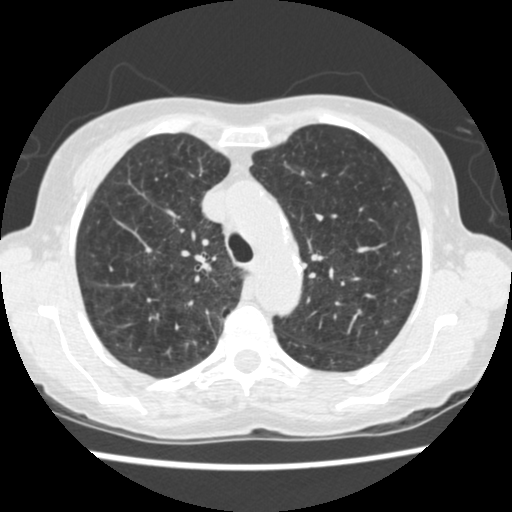
Axial chest CT slice 397 of 541 (counted from the lowest slice); tube voltage 120 kVp, convolution kernel STANDARD; slices 1.25 mm thick, image width 300 mm.
Pulmonary nodule, outlined by two of the four readers. Box on this slice left=358, top=310, right=362, bottom=315, the union of the readers' outlines on this slice; median longest diameter on this slice 3.2 mm (readers' outlines 2.9–3.4 mm). Median ratings and the readers' spread, for the whole nodule: texture 5/5 (solid), both readers agreeing; margin 5/5 (circumscribed), both readers agreeing; median sphericity 4/5 (readers ranged 3/5 (ovoid) to 5/5 (round)); calcification split among the readers: absent (one), solid calcification (one); internal structure soft tissue, both readers agreeing; subtlety 3.5/5 at the median of two readers, spread 2–5; malignancy likelihood 2/5 at the median of two readers, spread 1–3. Scale key (1–5): texture non-solid→solid, margin indistinct→circumscribed, sphericity linear→round, subtlety extremely subtle→obvious, malignancy likelihood highly unlikely→highly suspicious of cancer. Box edges are in pixels from the top-left corner of the image.